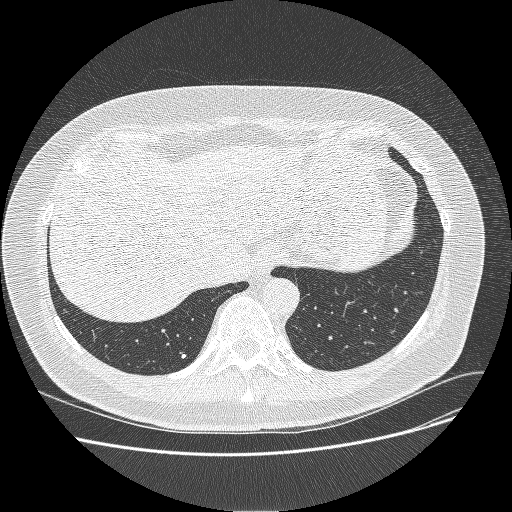
Axial chest CT slice 71 of 270 (counted from the lowest slice); 1.25 mm thick, image width 360 mm. Pulmonary nodule at left=181, top=354, right=186, bottom=359 (box = that reader's outline on this slice), outlined by one of the four readers; longest diameter on this slice 4.1 mm. Ratings by that reader, for the whole nodule: texture 5/5 (solid); margin 5/5 (circumscribed); sphericity 5/5 (round); calcification solid calcification; internal structure soft tissue; subtlety 5/5; malignancy likelihood 1/5. Scale key (1–5): texture non-solid→solid, margin indistinct→circumscribed, sphericity linear→round, subtlety extremely subtle→obvious, malignancy likelihood highly unlikely→highly suspicious of cancer. Box edges are in pixels from the top-left corner of the image.
Scan settings: 120 kVp, BONE reconstruction kernel.